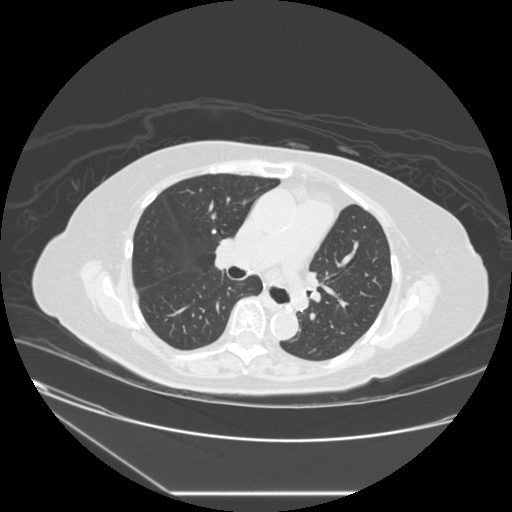
Axial chest CT slice 160 of 241 (counted from the lowest slice); 1.25 mm thick, image width 396 mm. Pulmonary nodule outlined by three of the four readers, two of them on this slice; box left=211, top=229, right=217, bottom=235 (the union of the readers' outlines on this slice); the two outlines give a longest diameter on this slice between 3.3 and 5.6 mm. Ratings across the readers, for the whole nodule: texture 5/5 (solid), all three readers agreeing; margin 5/5 (circumscribed) from all three readers; sphericity from 3/5 (ovoid) to 5/5 (round) across the three readers; calcification: solid calcification (two), central calcification (one); internal structure soft tissue from all three readers; subtlety from 4/5 to 5/5 across the three readers; malignancy likelihood 1/5, all three readers agreeing. Scale key (1–5): texture non-solid→solid, margin indistinct→circumscribed, sphericity linear→round, subtlety extremely subtle→obvious, malignancy likelihood highly unlikely→highly suspicious of cancer. Box edges are in pixels from the top-left corner of the image.
Acquired at 120 kVp and reconstructed with the STANDARD kernel.